Axial chest CT slice 320 of 368 (counted from the lowest slice); tube voltage 120 kVp, convolution kernel B70f; slices 2.00 mm thick, image width 319 mm.
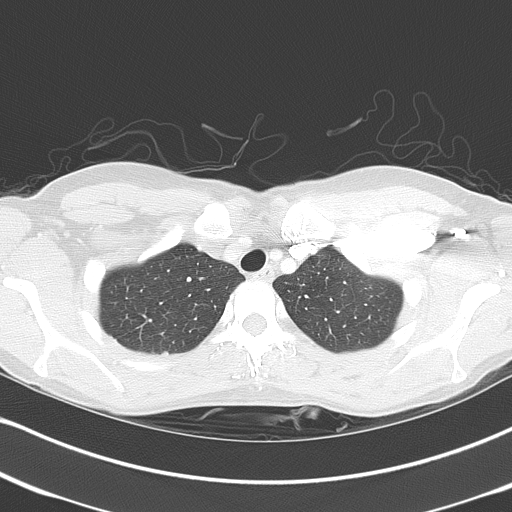
Pulmonary nodule at left=162, top=351, right=169, bottom=355 (box = the union of the readers' outlines on this slice), outlined by three of the four readers, two of them on this slice; median longest diameter on this slice 4.3 mm (readers' outlines 3.9–4.7 mm). Median ratings and the readers' spread, for the whole nodule: texture 5/5 (solid), all three readers agreeing; margin 4/5 at the median of three readers, spread 3/5 to 5/5 (circumscribed); median sphericity 4/5 (readers ranged 3/5 (ovoid) to 4/5); calcification absent from all three readers; internal structure soft tissue, all three readers agreeing; median subtlety 4/5 (readers ranged 3–5); median malignancy likelihood 2/5 (readers ranged 2–3). Scale key (1–5): texture non-solid→solid, margin indistinct→circumscribed, sphericity linear→round, subtlety extremely subtle→obvious, malignancy likelihood highly unlikely→highly suspicious of cancer. Box edges are in pixels from the top-left corner of the image.